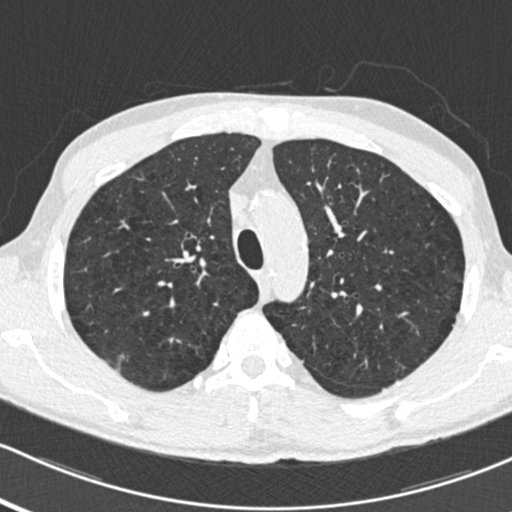
One axial slice (375 of 483, counting up from the lowest) of a chest CT acquired at 120 kVp with the B30f kernel; the image is 316 mm wide and the slice is 0.75 mm thick.
Pulmonary nodule, outlined by three of the four readers, two of them on this slice. Box on this slice left=117, top=354, right=125, bottom=362, the union of the readers' outlines on this slice; median longest diameter on this slice 5.0 mm (readers' outlines 5.0 mm). Median ratings and the readers' spread, for the whole nodule: texture 2/5 at the median of three readers, spread 2/5 to 3/5 (part-solid); margin 2/5 at the median of three readers, spread 1/5 (indistinct) to 2/5; median sphericity 3/5 (ovoid) (readers ranged 3/5 (ovoid) to 4/5); calcification absent, all three readers agreeing; internal structure soft tissue, all three readers agreeing; subtlety 4/5 at the median of three readers, spread 2–4; malignancy likelihood 3/5 at the median of three readers, spread 3–5. Scale key (1–5): texture non-solid→solid, margin indistinct→circumscribed, sphericity linear→round, subtlety extremely subtle→obvious, malignancy likelihood highly unlikely→highly suspicious of cancer. Box edges are in pixels from the top-left corner of the image.